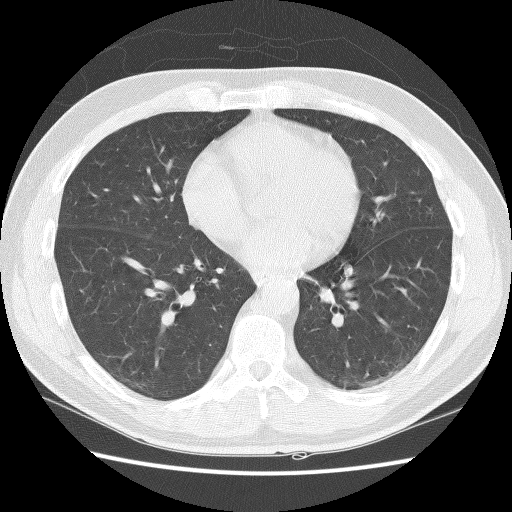
One axial slice (57 of 127, counting up from the lowest) of a chest CT acquired at 140 kVp with the BONE kernel; the image is 340 mm wide and the slice is 2.50 mm thick.
Pulmonary nodule outlined by all four readers, one of them on this slice; box left=399, top=363, right=403, bottom=367 (the one reader's outline on this slice); longest diameter on this slice 3.0 mm. Ratings, by the readers' most common answer with dissent counted, for the whole nodule: texture 5/5 (solid) by two of four readers; the rest gave 3/5 (part-solid) (one), 4/5 (one); margin 3/5 by three of four readers; the rest gave 5/5 (circumscribed) (one); sphericity 4/5 by three of four readers; the rest gave 3/5 (ovoid) (one); calcification absent from all four readers; internal structure soft tissue, all four readers agreeing; subtlety 2/5 by two of four readers; the rest gave 3/5 (one), 4/5 (one); malignancy likelihood 3/5 by three of four readers; the rest gave 2/5 (one). Scale key (1–5): texture non-solid→solid, margin indistinct→circumscribed, sphericity linear→round, subtlety extremely subtle→obvious, malignancy likelihood highly unlikely→highly suspicious of cancer. Box edges are in pixels from the top-left corner of the image.